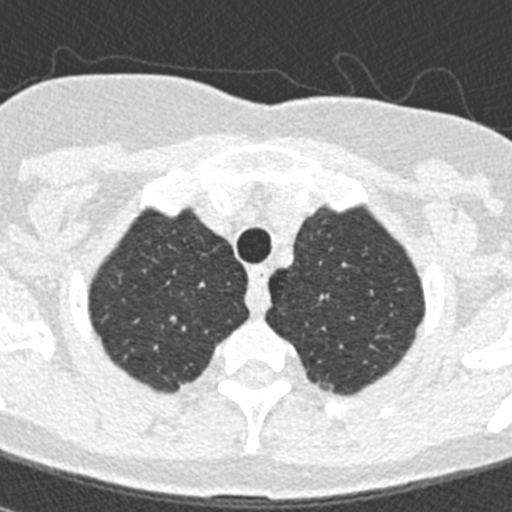
This is axial slice 339 of 376 (slice 1 is the lowest) of a chest CT; the image is 236 mm wide and the slice is 0.75 mm thick. Pulmonary nodule at left=178, top=382, right=182, bottom=386 (box = that reader's outline on this slice), outlined by one of the four readers; longest diameter on this slice 2.3 mm. Ratings by that reader, for the whole nodule: texture 5/5 (solid); margin 4/5; sphericity 4/5; calcification absent; internal structure soft tissue; subtlety 5/5; malignancy likelihood 3/5. Scale key (1–5): texture non-solid→solid, margin indistinct→circumscribed, sphericity linear→round, subtlety extremely subtle→obvious, malignancy likelihood highly unlikely→highly suspicious of cancer. Box edges are in pixels from the top-left corner of the image.
Acquired at 120 kVp and reconstructed with the B30f kernel.